Chest CT, axial plane, 120 kVp, kernel STANDARD. Slice 144/232 from the bottom of the scan; thickness 1.25 mm; image width 400 mm.
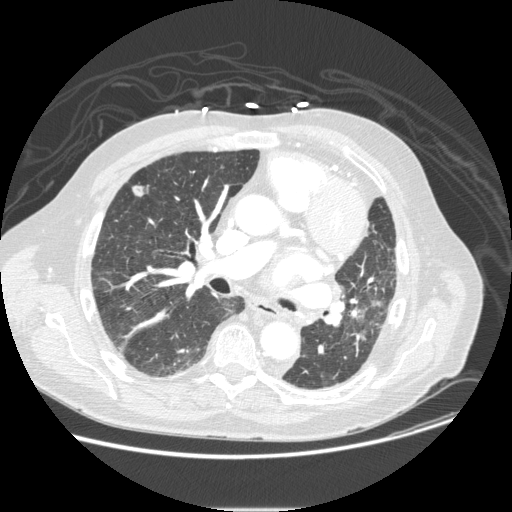
Pulmonary nodule, outlined by all four readers. Box on this slice left=132, top=185, right=149, bottom=197, the union of the readers' outlines on this slice; longest diameter on this slice 10.5–14.1 mm across the four outlines. The readers' ratings, as ranges where they differ, for the whole nodule: texture from 4/5 to 5/5 (solid) across the four readers; margin from 3/5 to 4/5 across the four readers; sphericity from 3/5 (ovoid) to 4/5 across the four readers; calcification absent from all four readers; internal structure soft tissue, all four readers agreeing; subtlety rated between 4 and 5 out of 5 by the four readers; malignancy likelihood rated between 2 and 4 out of 5 by the four readers. Scale key (1–5): texture non-solid→solid, margin indistinct→circumscribed, sphericity linear→round, subtlety extremely subtle→obvious, malignancy likelihood highly unlikely→highly suspicious of cancer. Box edges are in pixels from the top-left corner of the image.